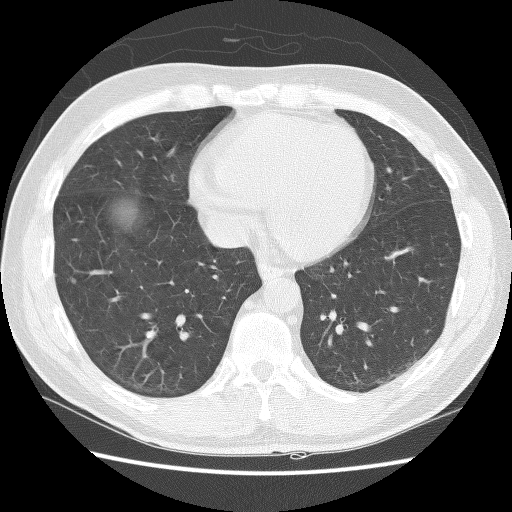
Axial slice 47 of 127 of a chest CT (slice 1 is the lowest), reconstructed with the BONE kernel at 140 kVp; 2.50 mm slice thickness and 340 mm image width.
Pulmonary nodule at left=70, top=277, right=77, bottom=285 (box = the union of the readers' outlines on this slice), outlined by three of the four readers; median longest diameter on this slice 4.7 mm (readers' outlines 4.7–5.7 mm). Median ratings and the readers' spread, for the whole nodule: texture 4/5 at the median of three readers, spread 3/5 (part-solid) to 5/5 (solid); margin 4/5 at the median of three readers, spread 3/5 to 5/5 (circumscribed); sphericity 4/5 at the median of three readers, spread 3/5 (ovoid) to 4/5; calcification absent from all three readers; internal structure soft tissue from all three readers; median subtlety 3/5 (readers ranged 2–4); malignancy likelihood 2/5 at the median of three readers, spread 2–3. Scale key (1–5): texture non-solid→solid, margin indistinct→circumscribed, sphericity linear→round, subtlety extremely subtle→obvious, malignancy likelihood highly unlikely→highly suspicious of cancer. Box edges are in pixels from the top-left corner of the image.